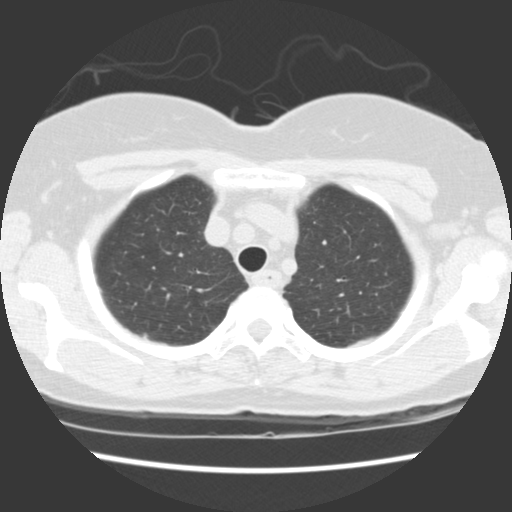
Chest CT, axial plane, 120 kVp, kernel STANDARD. Slice 113/140 from the bottom of the scan; thickness 2.50 mm; image width 310 mm.
Pulmonary nodule outlined by one of the four readers; box left=143, top=333, right=148, bottom=339 (that reader's outline on this slice); longest diameter on this slice 4.1 mm. Ratings by that reader, for the whole nodule: texture 5/5 (solid); margin 5/5 (circumscribed); sphericity 4/5; calcification absent; internal structure soft tissue; subtlety 5/5; malignancy likelihood 2/5. Scale key (1–5): texture non-solid→solid, margin indistinct→circumscribed, sphericity linear→round, subtlety extremely subtle→obvious, malignancy likelihood highly unlikely→highly suspicious of cancer. Box edges are in pixels from the top-left corner of the image.